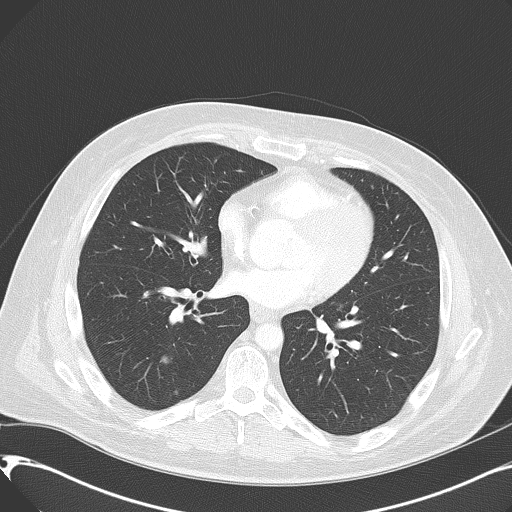
One axial slice (248 of 416, counting up from the lowest) of a chest CT acquired at 120 kVp with the B70f kernel; the image is 370 mm wide and the slice is 2.00 mm thick.
Pulmonary nodule outlined by two of the four readers; box left=160, top=356, right=170, bottom=364 (the union of the readers' outlines on this slice); median longest diameter on this slice 7.3 mm (readers' outlines 7.2–7.5 mm). Ratings, median across the readers with their spread, for the whole nodule: texture 5/5 (solid) from both readers; margin 4.5/5 at the median of two readers, spread 4/5 to 5/5 (circumscribed); sphericity 4/5, both readers agreeing; calcification absent from both readers; internal structure soft tissue, both readers agreeing; median subtlety 4.5/5 (readers ranged 4–5); malignancy likelihood 4.5/5 at the median of two readers, spread 4–5. Scale key (1–5): texture non-solid→solid, margin indistinct→circumscribed, sphericity linear→round, subtlety extremely subtle→obvious, malignancy likelihood highly unlikely→highly suspicious of cancer. Box edges are in pixels from the top-left corner of the image.